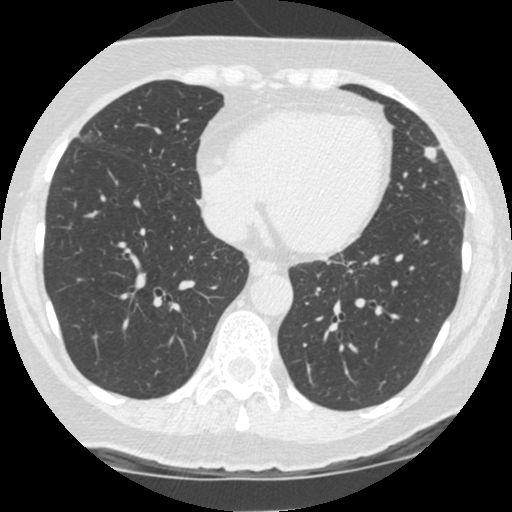
Axial chest CT slice 158 of 481 (counted from the lowest slice); 1.25 mm thick, image width 300 mm. Pulmonary nodule outlined by all four readers; box left=423, top=146, right=437, bottom=162 (the union of the readers' outlines on this slice); longest diameter on this slice 9.7 mm on average over the four outlines (9.2–11.1 mm). Ratings, by the readers' most common answer with dissent counted, for the whole nodule: texture 5/5 (solid) from all four readers; margin 5/5 (circumscribed) by three of four readers; the rest gave 4/5 (one); most readers (three of four) put sphericity at 4/5, others 5/5 (round) (one); calcification absent from all four readers; internal structure soft tissue, all four readers agreeing; most readers (three of four) put subtlety at 5/5, others 4/5 (one); malignancy likelihood split among the readers: 2/5 (one), 3/5 (one), 4/5 (one), 5/5 (one). Scale key (1–5): texture non-solid→solid, margin indistinct→circumscribed, sphericity linear→round, subtlety extremely subtle→obvious, malignancy likelihood highly unlikely→highly suspicious of cancer. Box edges are in pixels from the top-left corner of the image.
Tube voltage 120 kVp; convolution kernel STANDARD.